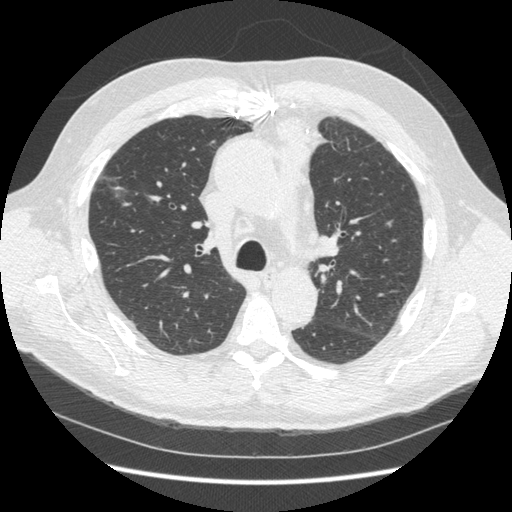
Chest CT, axial plane, 120 kVp, kernel STANDARD. Slice 229/369 from the bottom of the scan; thickness 1.25 mm; image width 360 mm.
Pulmonary nodule, outlined by one of the four readers. Box on this slice left=99, top=170, right=128, bottom=200, that reader's outline on this slice; longest diameter on this slice 24.6 mm. Ratings by that reader, for the whole nodule: texture 1/5 (non-solid); margin 1/5 (indistinct); sphericity 3/5 (ovoid); calcification absent; internal structure soft tissue; subtlety 3/5; malignancy likelihood 3/5. Scale key (1–5): texture non-solid→solid, margin indistinct→circumscribed, sphericity linear→round, subtlety extremely subtle→obvious, malignancy likelihood highly unlikely→highly suspicious of cancer. Box edges are in pixels from the top-left corner of the image.